Axial chest CT slice 87 of 477 (counted from the lowest slice); tube voltage 120 kVp, convolution kernel STANDARD; slices 1.25 mm thick, image width 360 mm.
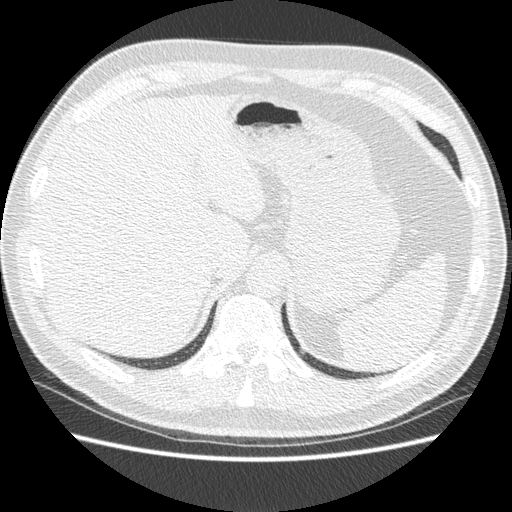
Pulmonary nodule at left=298, top=347, right=305, bottom=355 (box = the union of the readers' outlines on this slice), outlined by all four readers, three of them on this slice; median longest diameter on this slice 6.5 mm (readers' outlines 6.0–6.6 mm). Median ratings and the readers' spread, for the whole nodule: texture 5/5 (solid), all four readers agreeing; margin 4/5 at the median of four readers, spread 4/5 to 5/5 (circumscribed); sphericity 3.5/5 at the median of four readers, spread 3/5 (ovoid) to 5/5 (round); calcification split among the readers: solid calcification (one), non-central calcification (one), central calcification (one), absent (one); internal structure soft tissue, all four readers agreeing; subtlety 4/5 at the median of four readers, spread 3–5; malignancy likelihood 1.5/5 at the median of four readers, spread 1–2. Scale key (1–5): texture non-solid→solid, margin indistinct→circumscribed, sphericity linear→round, subtlety extremely subtle→obvious, malignancy likelihood highly unlikely→highly suspicious of cancer. Box edges are in pixels from the top-left corner of the image.